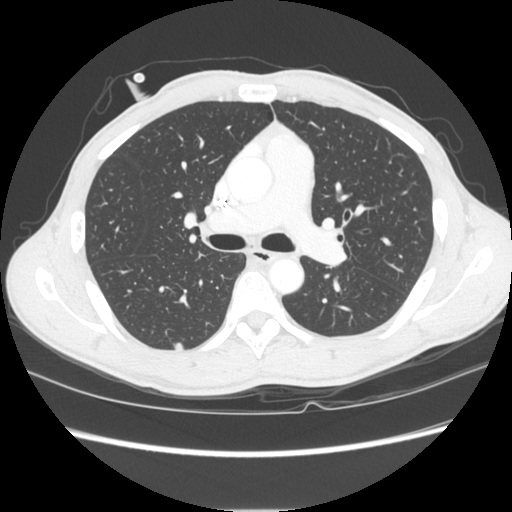
Chest CT, axial plane, 120 kVp, kernel STANDARD. Slice 159/261 from the bottom of the scan; thickness 1.25 mm; image width 350 mm.
Pulmonary nodule, outlined by all four readers. Box on this slice left=172, top=341, right=184, bottom=351, the union of the readers' outlines on this slice; longest diameter on this slice 5.8–9.2 mm across the four outlines. Ratings across the readers, for the whole nodule: texture 5/5 (solid) from all four readers; margin from 4/5 to 5/5 (circumscribed) across the four readers; sphericity from 3/5 (ovoid) to 5/5 (round) across the four readers; calcification absent from all four readers; internal structure soft tissue, all four readers agreeing; subtlety rated between 3 and 5 out of 5 by the four readers; malignancy likelihood from 2/5 to 5/5 across the four readers. Scale key (1–5): texture non-solid→solid, margin indistinct→circumscribed, sphericity linear→round, subtlety extremely subtle→obvious, malignancy likelihood highly unlikely→highly suspicious of cancer. Box edges are in pixels from the top-left corner of the image.